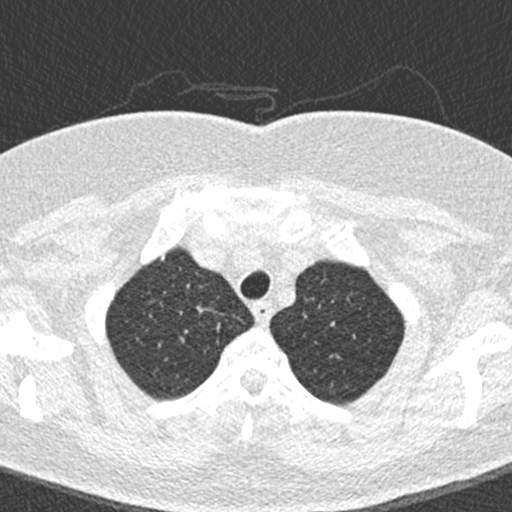
Slice 395/456 of a chest CT, counting up from the lowest; image width 286 mm, slice thickness 0.75 mm. Pulmonary nodule outlined by one of the four readers; box left=161, top=255, right=165, bottom=260 (that reader's outline on this slice); longest diameter on this slice 3.2 mm. Ratings by that reader, for the whole nodule: texture 5/5 (solid); margin 5/5 (circumscribed); sphericity 4/5; calcification solid calcification; internal structure soft tissue; subtlety 5/5; malignancy likelihood 1/5. Scale key (1–5): texture non-solid→solid, margin indistinct→circumscribed, sphericity linear→round, subtlety extremely subtle→obvious, malignancy likelihood highly unlikely→highly suspicious of cancer. Box edges are in pixels from the top-left corner of the image.
Acquired at 120 kVp and reconstructed with the B30f kernel.